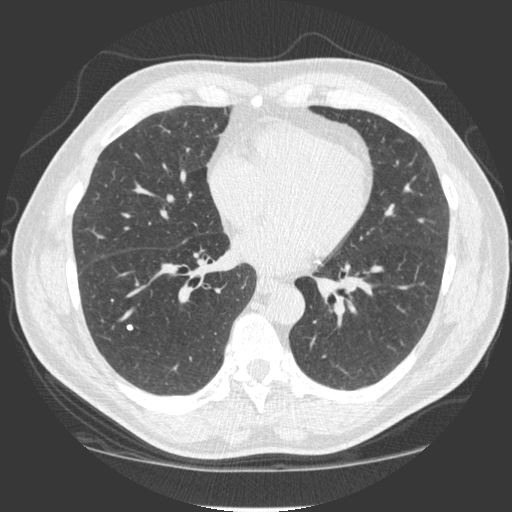
Axial slice 87 of 241 of a chest CT (slice 1 is the lowest), reconstructed with the STANDARD kernel at 120 kVp; 1.25 mm slice thickness and 350 mm image width.
Pulmonary nodule outlined by one of the four readers; box left=127, top=325, right=133, bottom=330 (that reader's outline on this slice); longest diameter on this slice 4.6 mm. That reader's ratings, for the whole nodule: texture 5/5 (solid); margin 5/5 (circumscribed); sphericity 4/5; calcification solid calcification; internal structure soft tissue; subtlety 5/5; malignancy likelihood 1/5. Scale key (1–5): texture non-solid→solid, margin indistinct→circumscribed, sphericity linear→round, subtlety extremely subtle→obvious, malignancy likelihood highly unlikely→highly suspicious of cancer. Box edges are in pixels from the top-left corner of the image.